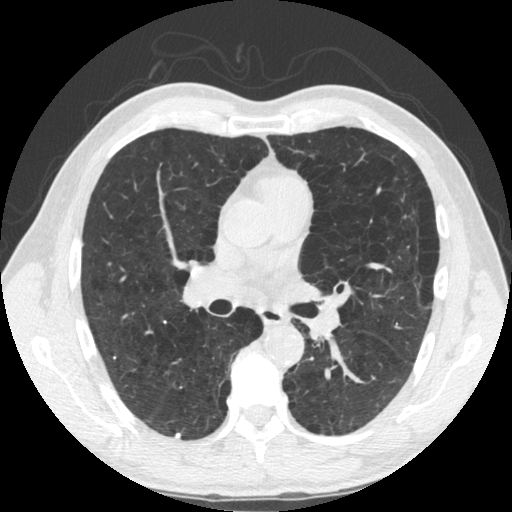
One axial slice (296 of 535, counting up from the lowest) of a chest CT acquired at 120 kVp with the STANDARD kernel; the image is 340 mm wide and the slice is 1.25 mm thick.
Pulmonary nodule outlined by two of the four readers; box left=174, top=433, right=180, bottom=438 (the union of the readers' outlines on this slice); longest diameter on this slice 4.1 mm on average over the two outlines (3.3–4.8 mm). The readers' prevailing ratings and who disagreed, for the whole nodule: texture 5/5 (solid) from both readers; margin split among the readers: 4/5 (one), 5/5 (circumscribed) (one); sphericity 5/5 (round) from both readers; calcification solid calcification from both readers; internal structure soft tissue from both readers; subtlety split among the readers: 4/5 (one), 5/5 (one); malignancy likelihood 1/5 from both readers. Scale key (1–5): texture non-solid→solid, margin indistinct→circumscribed, sphericity linear→round, subtlety extremely subtle→obvious, malignancy likelihood highly unlikely→highly suspicious of cancer. Box edges are in pixels from the top-left corner of the image.